Chest CT, axial plane, 120 kVp, kernel STANDARD. Slice 56/144 from the bottom of the scan; thickness 2.50 mm; image width 340 mm.
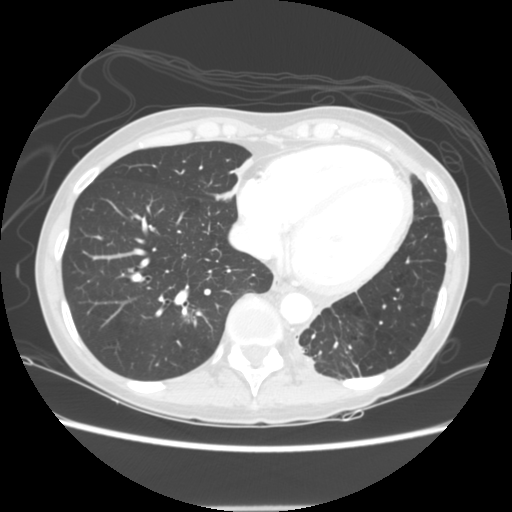
Two pulmonary nodules on this slice, listed from the image's left to its right. (1) Pulmonary nodule at left=182, top=313, right=193, bottom=323 (box = the one reader's outline on this slice), outlined by all four readers, one of them on this slice; longest diameter on this slice 7.8 mm. Ratings, by the readers' most common answer with dissent counted, for the whole nodule: texture 5/5 (solid), all four readers agreeing; margin 5/5 (circumscribed) by two of four readers; the rest gave 3/5 (one), 4/5 (one); most readers (three of four) put sphericity at 5/5 (round), others 3/5 (ovoid) (one); calcification absent from all four readers; internal structure soft tissue from all four readers; subtlety 5/5 from all four readers; malignancy likelihood 3/5 by two of four readers; the rest gave 4/5 (one), 5/5 (one). (2) Pulmonary nodule outlined by two of the four readers; box left=216, top=185, right=236, bottom=200 (the union of the readers' outlines on this slice); median longest diameter on this slice 13.4 mm (readers' outlines 13.1–13.7 mm). Median ratings and the readers' spread, for the whole nodule: texture 5/5 (solid) from both readers; margin 4/5, both readers agreeing; sphericity 3.5/5 at the median of two readers, spread 3/5 (ovoid) to 4/5; calcification absent, both readers agreeing; internal structure soft tissue from both readers; subtlety 4.5/5 at the median of two readers, spread 4–5; malignancy likelihood 4/5 from both readers. Scale key (1–5): texture non-solid→solid, margin indistinct→circumscribed, sphericity linear→round, subtlety extremely subtle→obvious, malignancy likelihood highly unlikely→highly suspicious of cancer. Box edges are in pixels from the top-left corner of the image.